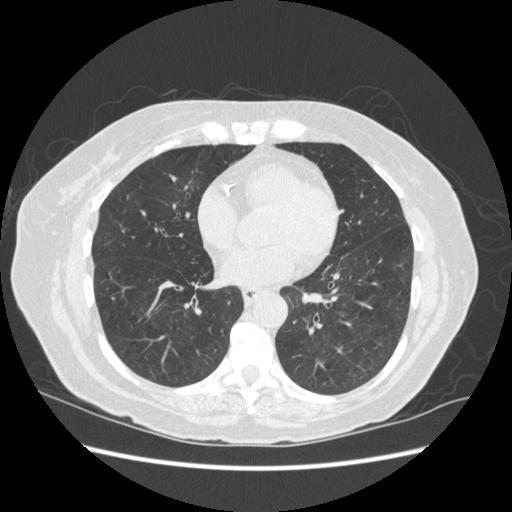
Chest CT, axial plane, 120 kVp, kernel STANDARD. Slice 222/513 from the bottom of the scan; thickness 1.25 mm; image width 360 mm.
Pulmonary nodule, outlined by three of the four readers. Box on this slice left=171, top=175, right=178, bottom=183, the union of the readers' outlines on this slice; median longest diameter on this slice 5.7 mm (readers' outlines 5.5–5.7 mm). Ratings, median across the readers with their spread, for the whole nodule: texture 5/5 (solid) at the median of three readers, spread 4/5 to 5/5 (solid); margin 4/5 at the median of three readers, spread 3/5 to 5/5 (circumscribed); sphericity 3/5 (ovoid) from all three readers; calcification absent, all three readers agreeing; internal structure soft tissue, all three readers agreeing; subtlety 4/5, all three readers agreeing; median malignancy likelihood 3/5 (readers ranged 1–4). Scale key (1–5): texture non-solid→solid, margin indistinct→circumscribed, sphericity linear→round, subtlety extremely subtle→obvious, malignancy likelihood highly unlikely→highly suspicious of cancer. Box edges are in pixels from the top-left corner of the image.